Axial chest CT slice 106 of 192 (counted from the lowest slice); tube voltage 120 kVp, convolution kernel B30f; slices 2.00 mm thick, image width 340 mm.
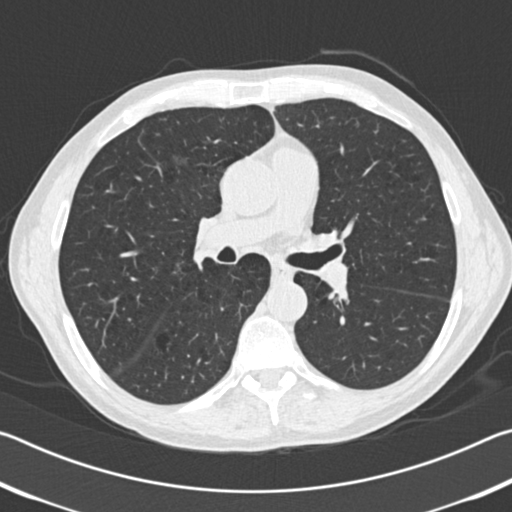
Pulmonary nodule at left=174, top=156, right=187, bottom=163 (box = that reader's outline on this slice), outlined by one of the four readers; longest diameter on this slice 9.8 mm. Ratings by that reader, for the whole nodule: texture 1/5 (non-solid); margin 2/5; sphericity 3/5 (ovoid); calcification absent; internal structure soft tissue; subtlety 2/5; malignancy likelihood 3/5. Scale key (1–5): texture non-solid→solid, margin indistinct→circumscribed, sphericity linear→round, subtlety extremely subtle→obvious, malignancy likelihood highly unlikely→highly suspicious of cancer. Box edges are in pixels from the top-left corner of the image.